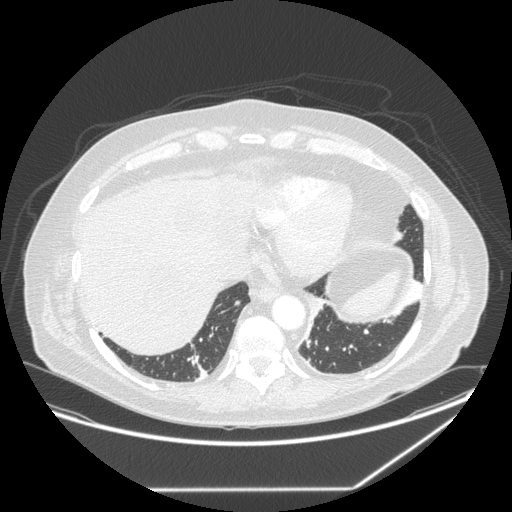
Slice 87/258 of a chest CT, counting up from the lowest; image width 440 mm, slice thickness 1.25 mm. Pulmonary nodule at left=234, top=300, right=241, bottom=307 (box = the union of the readers' outlines on this slice), outlined by three of the four readers; median longest diameter on this slice 6.7 mm (readers' outlines 5.5–7.4 mm). Median ratings and the readers' spread, for the whole nodule: texture 5/5 (solid) from all three readers; margin 5/5 (circumscribed) at the median of three readers, spread 4/5 to 5/5 (circumscribed); median sphericity 5/5 (round) (readers ranged 4/5 to 5/5 (round)); calcification absent from all three readers; internal structure soft tissue from all three readers; subtlety 4/5 at the median of three readers, spread 3–5; median malignancy likelihood 3/5 (readers ranged 2–3). Scale key (1–5): texture non-solid→solid, margin indistinct→circumscribed, sphericity linear→round, subtlety extremely subtle→obvious, malignancy likelihood highly unlikely→highly suspicious of cancer. Box edges are in pixels from the top-left corner of the image.
Scan settings: 120 kVp, STANDARD reconstruction kernel.